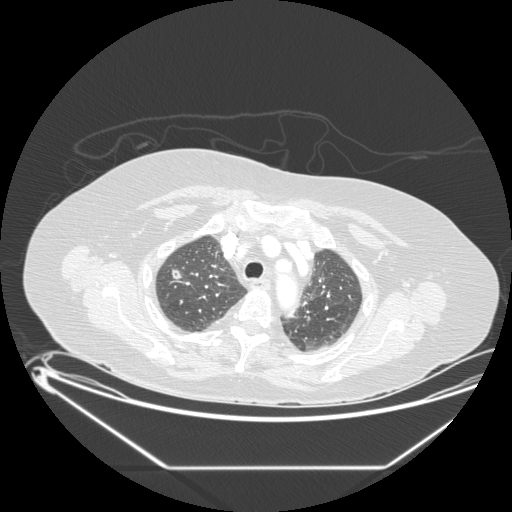
Slice 163/197 of a chest CT, counting up from the lowest; image width 440 mm, slice thickness 1.25 mm. Pulmonary nodule outlined by all four readers; box left=172, top=269, right=182, bottom=279 (the union of the readers' outlines on this slice); longest diameter on this slice 10.1 mm on average over the four outlines (9.1–11.6 mm). The readers' prevailing ratings and who disagreed, for the whole nodule: texture 5/5 (solid) by three of four readers; the rest gave 3/5 (part-solid) (one); margin 5/5 (circumscribed) by two of four readers; the rest gave 2/5 (one), 4/5 (one); sphericity split among the readers: 4/5 (two), 5/5 (round) (two); calcification absent from all four readers; internal structure soft tissue by three of four readers, air (one); subtlety 4/5 by two of four readers; the rest gave 3/5 (one), 5/5 (one); malignancy likelihood split among the readers: 2/5 (two), 4/5 (two). Scale key (1–5): texture non-solid→solid, margin indistinct→circumscribed, sphericity linear→round, subtlety extremely subtle→obvious, malignancy likelihood highly unlikely→highly suspicious of cancer. Box edges are in pixels from the top-left corner of the image.
Tube voltage 120 kVp; convolution kernel STANDARD.